One axial slice (457 of 536, counting up from the lowest) of a chest CT acquired at 120 kVp with the B30f kernel; the image is 336 mm wide and the slice is 0.75 mm thick.
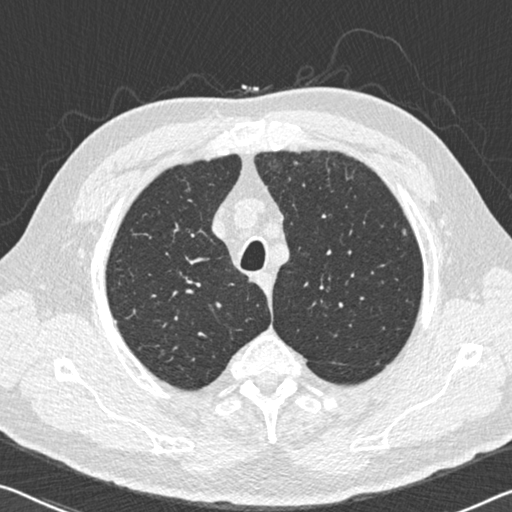
Pulmonary nodule, outlined by one of the four readers. Box on this slice left=402, top=228, right=407, bottom=236, that reader's outline on this slice; longest diameter on this slice 5.9 mm. That reader's ratings, for the whole nodule: texture 2/5; margin 3/5; sphericity 3/5 (ovoid); calcification absent; internal structure soft tissue; subtlety 3/5; malignancy likelihood 3/5. Scale key (1–5): texture non-solid→solid, margin indistinct→circumscribed, sphericity linear→round, subtlety extremely subtle→obvious, malignancy likelihood highly unlikely→highly suspicious of cancer. Box edges are in pixels from the top-left corner of the image.